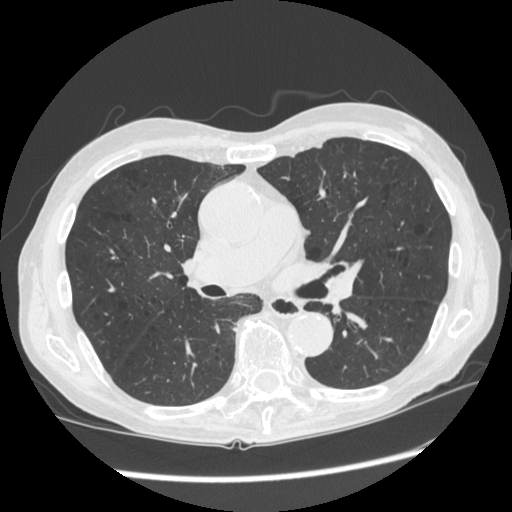
Slice 154/301 of a chest CT, counting up from the lowest; image width 350 mm, slice thickness 1.25 mm. The readers outlined no nodule of 3 mm or more on this slice.
Tube voltage 120 kVp; convolution kernel STANDARD.